Axial slice 374 of 525 of a chest CT (slice 1 is the lowest), reconstructed with the B30f kernel at 120 kVp; 0.75 mm slice thickness and 338 mm image width.
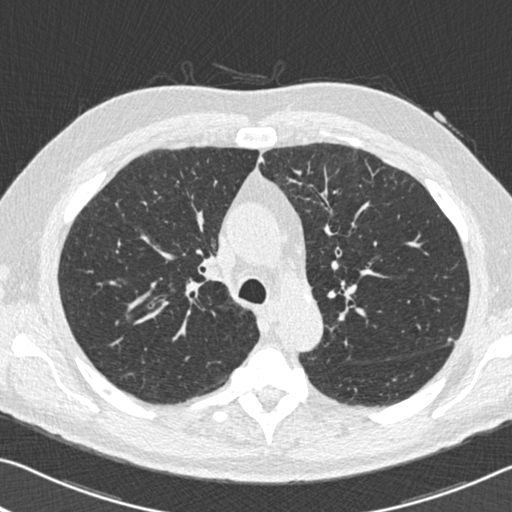
Pulmonary nodule, outlined by one of the four readers. Box on this slice left=447, top=337, right=452, bottom=343, that reader's outline on this slice; longest diameter on this slice 4.2 mm. That reader's ratings, for the whole nodule: texture 5/5 (solid); margin 5/5 (circumscribed); sphericity 4/5; calcification absent; internal structure soft tissue; subtlety 5/5; malignancy likelihood 3/5. Scale key (1–5): texture non-solid→solid, margin indistinct→circumscribed, sphericity linear→round, subtlety extremely subtle→obvious, malignancy likelihood highly unlikely→highly suspicious of cancer. Box edges are in pixels from the top-left corner of the image.